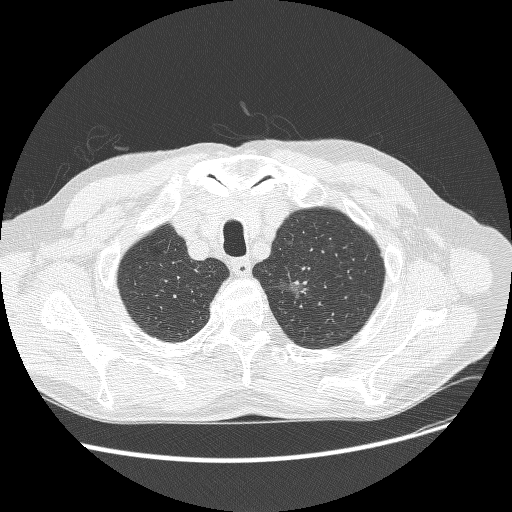
Slice 234/268 of a chest CT, counting up from the lowest; image width 380 mm, slice thickness 1.25 mm. Pulmonary nodule at left=272, top=281, right=306, bottom=299 (box = the union of the readers' outlines on this slice), outlined by three of the four readers, two of them on this slice; the two outlines give a longest diameter on this slice between 20.1 and 25.3 mm. The readers' ratings, as ranges where they differ, for the whole nodule: texture 3/5 (part-solid), all three readers agreeing; margin 1/5 (indistinct), all three readers agreeing; sphericity from 3/5 (ovoid) to 4/5 across the three readers; calcification absent, all three readers agreeing; internal structure soft tissue from all three readers; subtlety from 4/5 to 5/5 across the three readers; malignancy likelihood 4–5/5 (the readers disagree). Scale key (1–5): texture non-solid→solid, margin indistinct→circumscribed, sphericity linear→round, subtlety extremely subtle→obvious, malignancy likelihood highly unlikely→highly suspicious of cancer. Box edges are in pixels from the top-left corner of the image.
Scan settings: 120 kVp, BONE reconstruction kernel.